One axial slice (171 of 295, counting up from the lowest) of a chest CT acquired at 120 kVp with the STANDARD kernel; the image is 360 mm wide and the slice is 2.50 mm thick.
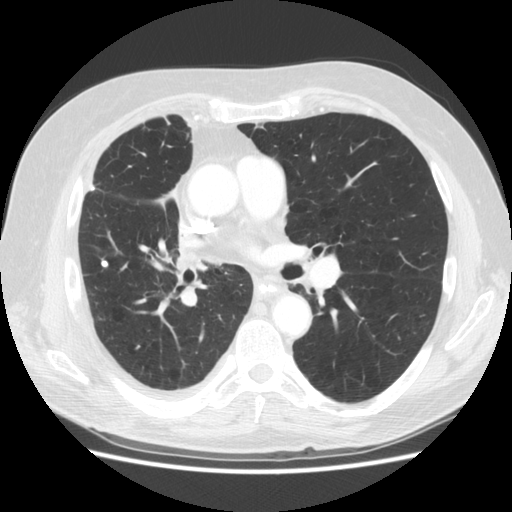
Pulmonary nodule, outlined by all four readers. Box on this slice left=99, top=260, right=109, bottom=268, the union of the readers' outlines on this slice; longest diameter on this slice 6.6 mm on average over the four outlines (5.8–8.2 mm). The readers' prevailing ratings and who disagreed, for the whole nodule: texture 5/5 (solid), all four readers agreeing; margin 5/5 (circumscribed), all four readers agreeing; sphericity split among the readers: 4/5 (two), 5/5 (round) (two); calcification solid calcification by three of four readers, absent (one); internal structure soft tissue from all four readers; subtlety 5/5 from all four readers; malignancy likelihood 1/5, all four readers agreeing. Scale key (1–5): texture non-solid→solid, margin indistinct→circumscribed, sphericity linear→round, subtlety extremely subtle→obvious, malignancy likelihood highly unlikely→highly suspicious of cancer. Box edges are in pixels from the top-left corner of the image.